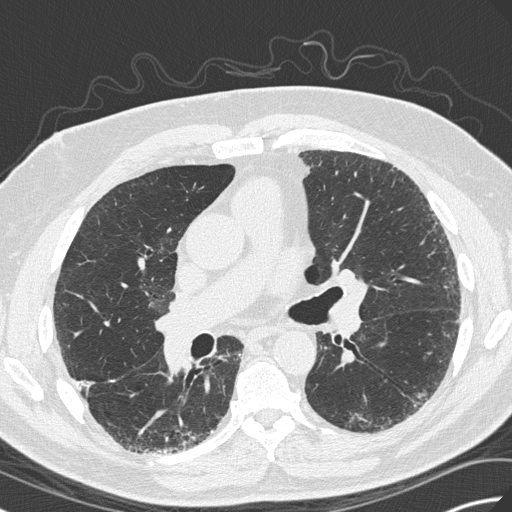
Chest CT, axial plane, 120 kVp, kernel B45f. Slice 181/330 from the bottom of the scan; thickness 1.00 mm; image width 350 mm.
This slice carries no reader outline of a nodule 3 mm or larger.